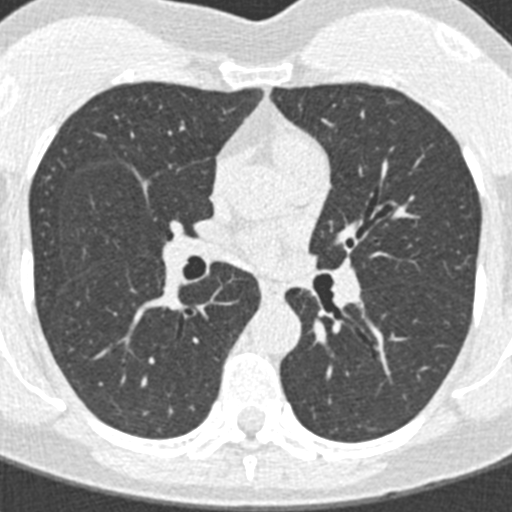
Axial chest CT slice 204 of 376 (counted from the lowest slice); tube voltage 120 kVp, convolution kernel B30f; slices 0.75 mm thick, image width 236 mm.
Pulmonary nodule outlined by three of the four readers, one of them on this slice; box left=119, top=144, right=126, bottom=149 (the one reader's outline on this slice); longest diameter on this slice 3.5 mm. Median ratings and the readers' spread, for the whole nodule: texture 5/5 (solid) from all three readers; margin 4/5 at the median of three readers, spread 4/5 to 5/5 (circumscribed); sphericity 3/5 (ovoid) at the median of three readers, spread 3/5 (ovoid) to 4/5; calcification: solid calcification (two), absent (one); internal structure soft tissue, all three readers agreeing; median subtlety 4/5 (readers ranged 3–5); malignancy likelihood 1/5 at the median of three readers, spread 1–3. Scale key (1–5): texture non-solid→solid, margin indistinct→circumscribed, sphericity linear→round, subtlety extremely subtle→obvious, malignancy likelihood highly unlikely→highly suspicious of cancer. Box edges are in pixels from the top-left corner of the image.